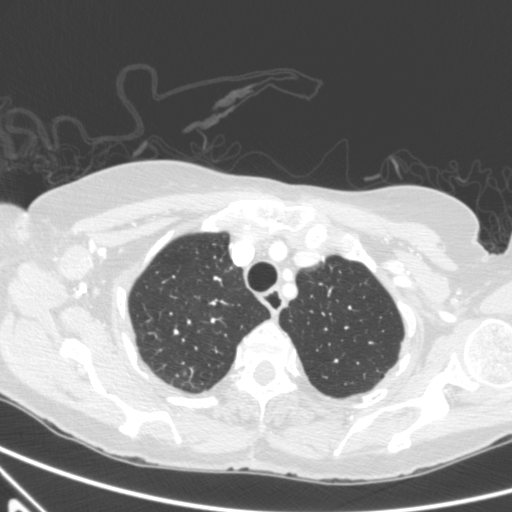
Chest CT, axial plane, 120 kVp, kernel B. Slice 507/590 from the bottom of the scan; thickness 0.90 mm; image width 321 mm.
Pulmonary nodule outlined by three of the four readers, two of them on this slice; box left=183, top=371, right=187, bottom=376 (the union of the readers' outlines on this slice); longest diameter on this slice 3.6 mm on average over the two outlines (3.5–3.7 mm). The readers' prevailing ratings and who disagreed, for the whole nodule: most readers (two of three) put texture at 4/5, others 5/5 (solid) (one); margin split among the readers: 3/5 (one), 4/5 (one), 5/5 (circumscribed) (one); sphericity split among the readers: 3/5 (ovoid) (one), 4/5 (one), 5/5 (round) (one); calcification absent, all three readers agreeing; internal structure soft tissue, all three readers agreeing; subtlety 3/5, all three readers agreeing; most readers (two of three) put malignancy likelihood at 3/5, others 2/5 (one). Scale key (1–5): texture non-solid→solid, margin indistinct→circumscribed, sphericity linear→round, subtlety extremely subtle→obvious, malignancy likelihood highly unlikely→highly suspicious of cancer. Box edges are in pixels from the top-left corner of the image.